One axial slice (84 of 115, counting up from the lowest) of a chest CT acquired at 135 kVp with the FC01 kernel; the image is 373 mm wide and the slice is 3.00 mm thick.
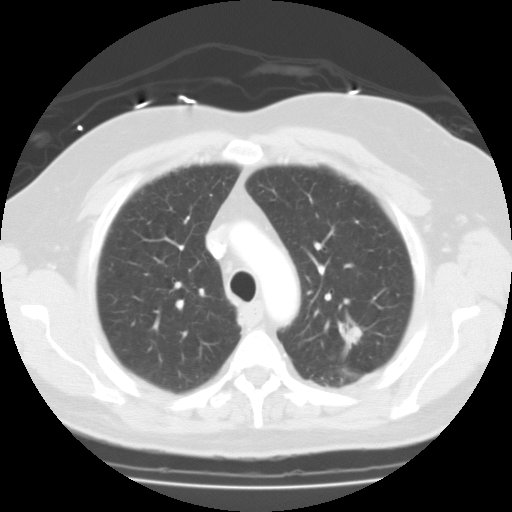
Pulmonary nodule outlined by one of the four readers; box left=337, top=321, right=363, bottom=361 (that reader's outline on this slice); longest diameter on this slice 29.6 mm. That reader's ratings, for the whole nodule: texture 5/5 (solid); margin 3/5; sphericity 2/5; calcification absent; internal structure fluid; subtlety 5/5; malignancy likelihood 3/5. Scale key (1–5): texture non-solid→solid, margin indistinct→circumscribed, sphericity linear→round, subtlety extremely subtle→obvious, malignancy likelihood highly unlikely→highly suspicious of cancer. Box edges are in pixels from the top-left corner of the image.